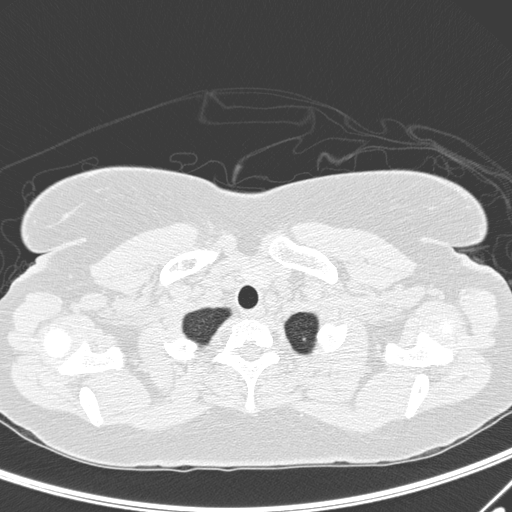
Chest CT, axial plane, 120 kVp, kernel D. Slice 222/231 from the bottom of the scan; thickness 1.00 mm; image width 341 mm.
Pulmonary nodule, outlined by one of the four readers. Box on this slice left=302, top=337, right=306, bottom=341, that reader's outline on this slice; longest diameter on this slice 3.3 mm. That reader's ratings, for the whole nodule: texture 5/5 (solid); margin 5/5 (circumscribed); sphericity 5/5 (round); calcification absent; internal structure soft tissue; subtlety 4/5; malignancy likelihood 1/5. Scale key (1–5): texture non-solid→solid, margin indistinct→circumscribed, sphericity linear→round, subtlety extremely subtle→obvious, malignancy likelihood highly unlikely→highly suspicious of cancer. Box edges are in pixels from the top-left corner of the image.